Chest CT, axial plane, 135 kVp, kernel FC01. Slice 49/87 from the bottom of the scan; thickness 3.00 mm; image width 333 mm.
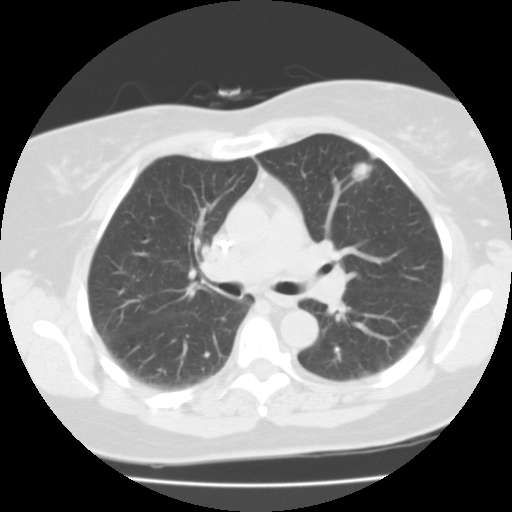
Two pulmonary nodules are outlined on this slice; from the image's left to its right: (1) Pulmonary nodule, outlined by one of the four readers. Box on this slice left=336, top=348, right=339, bottom=351, that reader's outline on this slice; longest diameter on this slice 2.8 mm. That reader's ratings, for the whole nodule: texture 5/5 (solid); margin 5/5 (circumscribed); sphericity 5/5 (round); calcification central calcification; internal structure soft tissue; subtlety 4/5; malignancy likelihood 1/5. (2) Pulmonary nodule outlined by all four readers; box left=351, top=162, right=374, bottom=183 (the union of the readers' outlines on this slice); median longest diameter on this slice 16.4 mm (readers' outlines 12.3–17.6 mm). Ratings, median across the readers with their spread, for the whole nodule: median texture 4.5/5 (readers ranged 4/5 to 5/5 (solid)); median margin 2.5/5 (readers ranged 2/5 to 4/5); median sphericity 4/5 (readers ranged 3/5 (ovoid) to 5/5 (round)); calcification absent from all four readers; internal structure soft tissue from all four readers; median subtlety 5/5 (readers ranged 4–5); malignancy likelihood 3.5/5 at the median of four readers, spread 3–5. Scale key (1–5): texture non-solid→solid, margin indistinct→circumscribed, sphericity linear→round, subtlety extremely subtle→obvious, malignancy likelihood highly unlikely→highly suspicious of cancer. Box edges are in pixels from the top-left corner of the image.